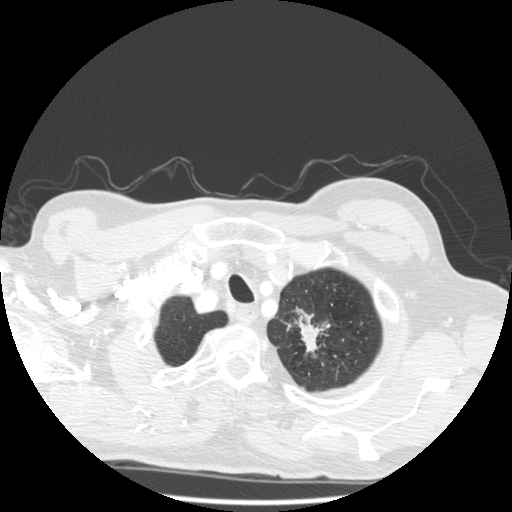
Chest CT, axial plane, 140 kVp, kernel STANDARD. Slice 459/501 from the bottom of the scan; thickness 1.25 mm; image width 360 mm.
Pulmonary nodule, outlined by three of the four readers. Box on this slice left=294, top=308, right=331, bottom=357, the union of the readers' outlines on this slice; longest diameter on this slice 30.0 mm on average over the three outlines (21.5–36.7 mm). Ratings, by the readers' most common answer with dissent counted, for the whole nodule: texture 5/5 (solid) by two of three readers; the rest gave 4/5 (one); margin split among the readers: 1/5 (indistinct) (one), 3/5 (one), 5/5 (circumscribed) (one); sphericity split among the readers: 2/5 (one), 3/5 (ovoid) (one), 5/5 (round) (one); calcification absent from all three readers; internal structure soft tissue from all three readers; subtlety 5/5, all three readers agreeing; most readers (two of three) put malignancy likelihood at 5/5, others 4/5 (one). Scale key (1–5): texture non-solid→solid, margin indistinct→circumscribed, sphericity linear→round, subtlety extremely subtle→obvious, malignancy likelihood highly unlikely→highly suspicious of cancer. Box edges are in pixels from the top-left corner of the image.